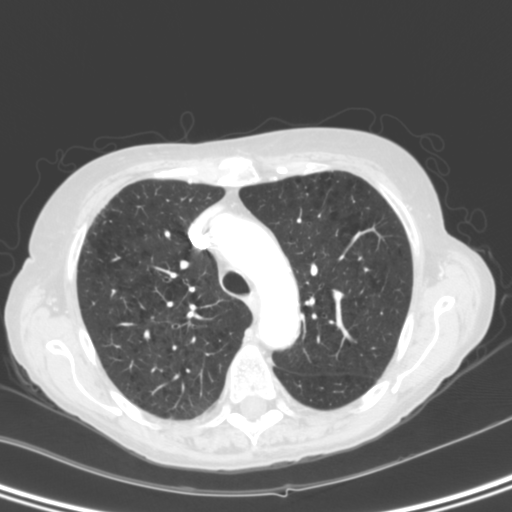
Axial chest CT slice 212 of 290 (counted from the lowest slice); tube voltage 120 kVp, convolution kernel B; slices 2.00 mm thick, image width 330 mm.
Pulmonary nodule, outlined by one of the four readers. Box on this slice left=343, top=233, right=350, bottom=237, that reader's outline on this slice; longest diameter on this slice 4.7 mm. Ratings by that reader, for the whole nodule: texture 1/5 (non-solid); margin 4/5; sphericity 4/5; calcification absent; internal structure soft tissue; subtlety 5/5; malignancy likelihood 3/5. Scale key (1–5): texture non-solid→solid, margin indistinct→circumscribed, sphericity linear→round, subtlety extremely subtle→obvious, malignancy likelihood highly unlikely→highly suspicious of cancer. Box edges are in pixels from the top-left corner of the image.